Axial slice 248 of 321 of a chest CT (slice 1 is the lowest), reconstructed with the D kernel at 120 kVp; 2.00 mm slice thickness and 285 mm image width.
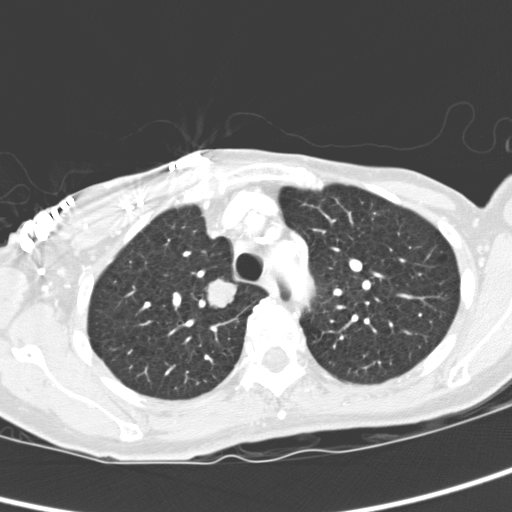
Pulmonary nodule at left=204, top=276, right=239, bottom=310 (box = the union of the readers' outlines on this slice), outlined by all four readers; the four outlines give a longest diameter on this slice between 17.9 and 21.0 mm. The readers' ratings, as ranges where they differ, for the whole nodule: texture 5/5 (solid), all four readers agreeing; margin from 4/5 to 5/5 (circumscribed) across the four readers; sphericity from 4/5 to 5/5 (round) across the four readers; calcification absent, all four readers agreeing; internal structure soft tissue from all four readers; subtlety 5/5, all four readers agreeing; malignancy likelihood 3–5/5 (the readers disagree). Scale key (1–5): texture non-solid→solid, margin indistinct→circumscribed, sphericity linear→round, subtlety extremely subtle→obvious, malignancy likelihood highly unlikely→highly suspicious of cancer. Box edges are in pixels from the top-left corner of the image.